One axial slice (66 of 125, counting up from the lowest) of a chest CT acquired at 120 kVp with the LUNG kernel; the image is 360 mm wide and the slice is 2.50 mm thick.
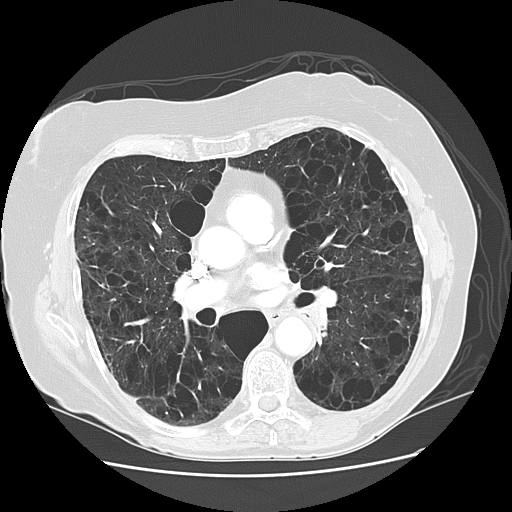
Pulmonary nodule outlined by one of the four readers; box left=296, top=309, right=325, bottom=342 (that reader's outline on this slice); longest diameter on this slice 24.0 mm. That reader's ratings, for the whole nodule: texture 5/5 (solid); margin 5/5 (circumscribed); sphericity 5/5 (round); calcification absent; internal structure soft tissue; subtlety 3/5; malignancy likelihood 2/5. Scale key (1–5): texture non-solid→solid, margin indistinct→circumscribed, sphericity linear→round, subtlety extremely subtle→obvious, malignancy likelihood highly unlikely→highly suspicious of cancer. Box edges are in pixels from the top-left corner of the image.